Chest CT, axial plane, 120 kVp, kernel LUNG. Slice 44/133 from the bottom of the scan; thickness 2.50 mm; image width 360 mm.
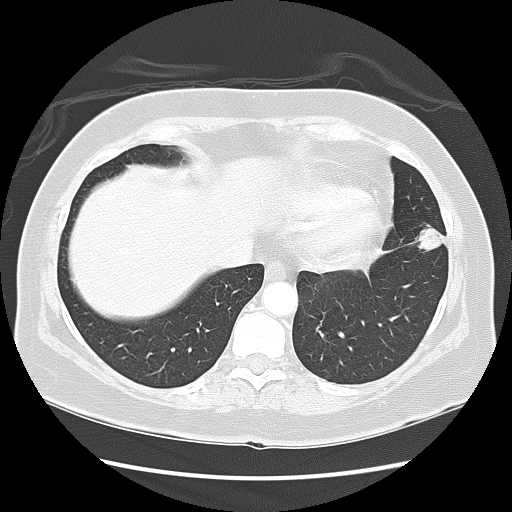
Pulmonary nodule outlined by all four readers; box left=406, top=227, right=446, bottom=253 (the union of the readers' outlines on this slice); longest diameter on this slice 22.0 mm on average over the four outlines (18.9–28.4 mm). The readers' prevailing ratings and who disagreed, for the whole nodule: most readers (three of four) put texture at 5/5 (solid), others 4/5 (one); margin 5/5 (circumscribed) by three of four readers; the rest gave 4/5 (one); sphericity 3/5 (ovoid) by two of four readers; the rest gave 4/5 (one), 5/5 (round) (one); calcification absent from all four readers; internal structure soft tissue, all four readers agreeing; most readers (three of four) put subtlety at 5/5, others 4/5 (one); malignancy likelihood 4/5 by three of four readers; the rest gave 5/5 (one). Scale key (1–5): texture non-solid→solid, margin indistinct→circumscribed, sphericity linear→round, subtlety extremely subtle→obvious, malignancy likelihood highly unlikely→highly suspicious of cancer. Box edges are in pixels from the top-left corner of the image.